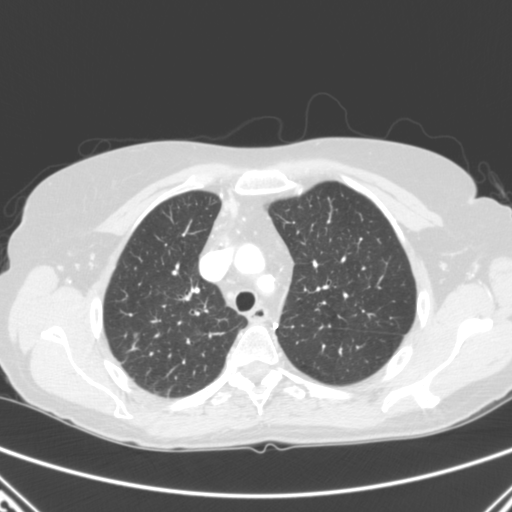
Chest CT, axial plane, 120 kVp, kernel B. Slice 207/280 from the bottom of the scan; thickness 2.00 mm; image width 346 mm.
Pulmonary nodule outlined three times (the source holds two more outlines, not used), one of them on this slice; box left=131, top=345, right=136, bottom=350 (the one reader's outline on this slice); longest diameter on this slice 3.9 mm. The readers' ratings, as ranges where they differ, for the whole nodule: texture from 4/5 to 5/5 (solid) across the three readers; margin from 3/5 to 4/5 across the three readers; sphericity from 2/5 to 5/5 (round) across the three readers; calcification absent, all three readers agreeing; internal structure soft tissue from all three readers; subtlety 5/5 from all three readers; malignancy likelihood 4–5/5 (the readers disagree). Scale key (1–5): texture non-solid→solid, margin indistinct→circumscribed, sphericity linear→round, subtlety extremely subtle→obvious, malignancy likelihood highly unlikely→highly suspicious of cancer. Box edges are in pixels from the top-left corner of the image.